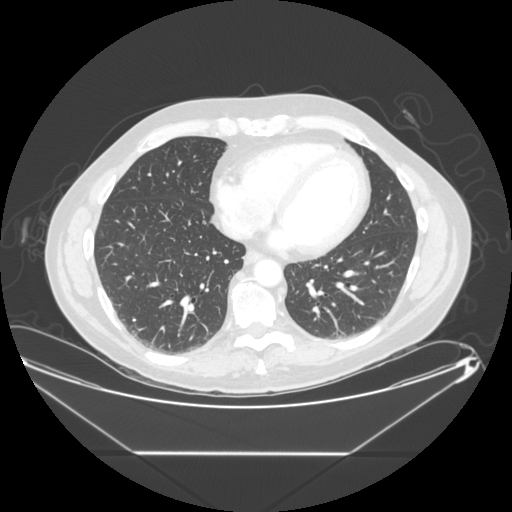
Axial slice 93 of 265 of a chest CT (slice 1 is the lowest), reconstructed with the STANDARD kernel at 120 kVp; 1.25 mm slice thickness and 452 mm image width.
Pulmonary nodule, outlined by three of the four readers. Box on this slice left=201, top=219, right=206, bottom=224, the union of the readers' outlines on this slice; median longest diameter on this slice 3.9 mm (readers' outlines 2.8–4.5 mm). Ratings, median across the readers with their spread, for the whole nodule: texture 5/5 (solid), all three readers agreeing; margin 5/5 (circumscribed) from all three readers; sphericity 5/5 (round) at the median of three readers, spread 4/5 to 5/5 (round); calcification solid calcification, all three readers agreeing; internal structure soft tissue, all three readers agreeing; median subtlety 5/5 (readers ranged 4–5); malignancy likelihood 1/5 from all three readers. Scale key (1–5): texture non-solid→solid, margin indistinct→circumscribed, sphericity linear→round, subtlety extremely subtle→obvious, malignancy likelihood highly unlikely→highly suspicious of cancer. Box edges are in pixels from the top-left corner of the image.